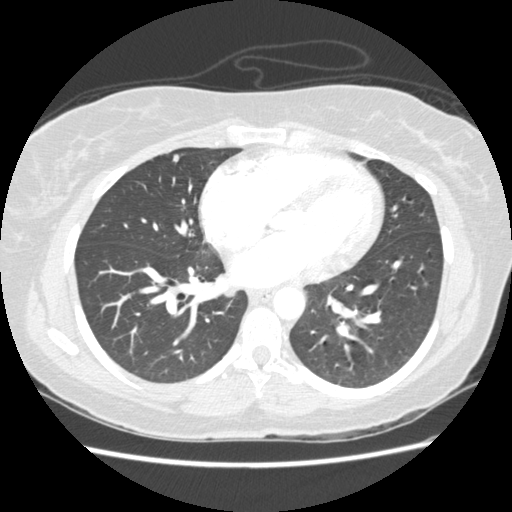
One axial slice (116 of 238, counting up from the lowest) of a chest CT acquired at 120 kVp with the STANDARD kernel; the image is 340 mm wide and the slice is 1.25 mm thick.
Pulmonary nodule, outlined by three of the four readers. Box on this slice left=172, top=154, right=179, bottom=162, the union of the readers' outlines on this slice; longest diameter on this slice 5.4–5.9 mm across the three outlines. The readers' ratings, as ranges where they differ, for the whole nodule: texture 5/5 (solid) from all three readers; margin 5/5 (circumscribed) from all three readers; sphericity from 3/5 (ovoid) to 4/5 across the three readers; calcification absent, all three readers agreeing; internal structure soft tissue, all three readers agreeing; subtlety 3–4/5 (the readers disagree); malignancy likelihood 2/5, all three readers agreeing. Scale key (1–5): texture non-solid→solid, margin indistinct→circumscribed, sphericity linear→round, subtlety extremely subtle→obvious, malignancy likelihood highly unlikely→highly suspicious of cancer. Box edges are in pixels from the top-left corner of the image.